Axial chest CT slice 148 of 278 (counted from the lowest slice); tube voltage 120 kVp, convolution kernel D; slices 1.00 mm thick, image width 416 mm.
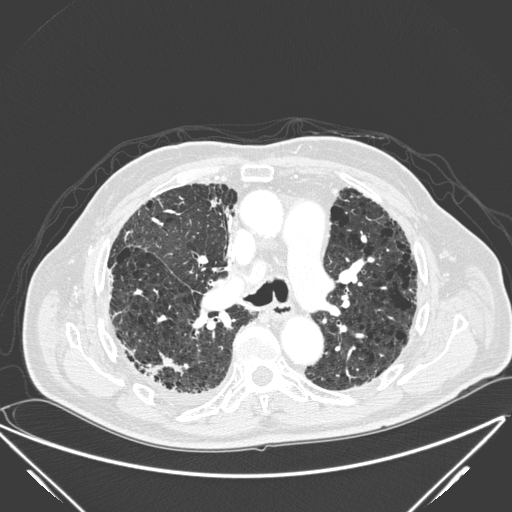
Pulmonary nodule outlined by all four readers; box left=147, top=350, right=185, bottom=378 (the union of the readers' outlines on this slice); median longest diameter on this slice 30.3 mm (readers' outlines 8.5–31.4 mm). Median ratings and the readers' spread, for the whole nodule: texture 5/5 (solid), all four readers agreeing; margin 2.5/5 at the median of four readers, spread 1/5 (indistinct) to 5/5 (circumscribed); median sphericity 2/5 (readers ranged 2/5 to 5/5 (round)); calcification absent, all four readers agreeing; internal structure soft tissue from all four readers; median subtlety 4.5/5 (readers ranged 4–5); malignancy likelihood 4.5/5 at the median of four readers, spread 3–5. Scale key (1–5): texture non-solid→solid, margin indistinct→circumscribed, sphericity linear→round, subtlety extremely subtle→obvious, malignancy likelihood highly unlikely→highly suspicious of cancer. Box edges are in pixels from the top-left corner of the image.